Axial slice 55 of 104 of a chest CT (slice 1 is the lowest), reconstructed with the FC01 kernel at 135 kVp; 3.00 mm slice thickness and 318 mm image width.
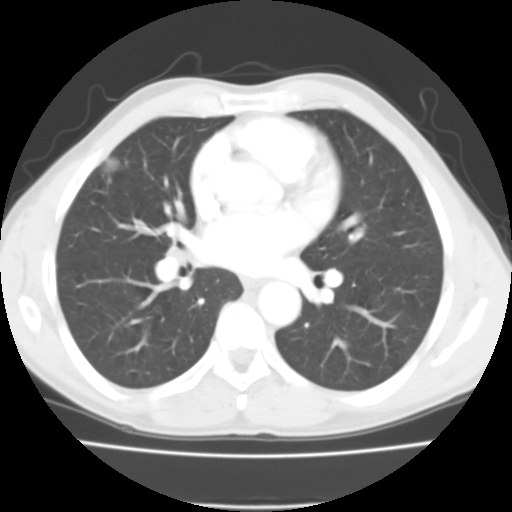
Pulmonary nodule at left=105, top=158, right=120, bottom=173 (box = the union of the readers' outlines on this slice), outlined by all four readers; median longest diameter on this slice 11.1 mm (readers' outlines 4.2–11.2 mm). Ratings, median across the readers with their spread, for the whole nodule: median texture 5/5 (solid) (readers ranged 4/5 to 5/5 (solid)); median margin 4.5/5 (readers ranged 4/5 to 5/5 (circumscribed)); median sphericity 4/5 (readers ranged 4/5 to 5/5 (round)); calcification absent from all four readers; internal structure soft tissue from all four readers; subtlety 5/5 from all four readers; malignancy likelihood 3/5 from all four readers. Scale key (1–5): texture non-solid→solid, margin indistinct→circumscribed, sphericity linear→round, subtlety extremely subtle→obvious, malignancy likelihood highly unlikely→highly suspicious of cancer. Box edges are in pixels from the top-left corner of the image.